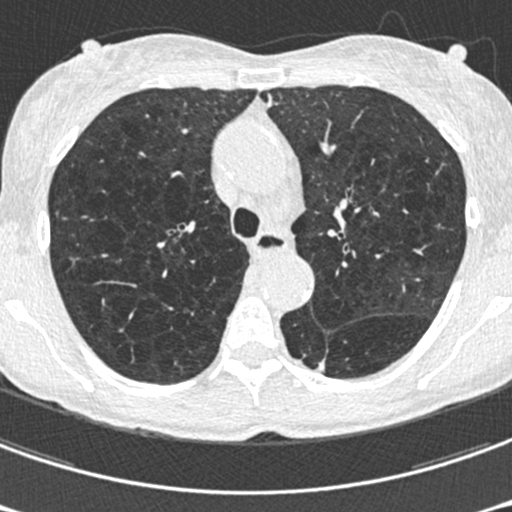
Chest CT, axial plane, 120 kVp, kernel B30f. Slice 435/633 from the bottom of the scan; thickness 0.60 mm; image width 277 mm.
Pulmonary nodule at left=316, top=359, right=325, bottom=372 (box = that reader's outline on this slice), outlined by one of the four readers; longest diameter on this slice 7.4 mm. That reader's ratings, for the whole nodule: texture 5/5 (solid); margin 1/5 (indistinct); sphericity 2/5; calcification absent; internal structure soft tissue; subtlety 4/5; malignancy likelihood 3/5. Scale key (1–5): texture non-solid→solid, margin indistinct→circumscribed, sphericity linear→round, subtlety extremely subtle→obvious, malignancy likelihood highly unlikely→highly suspicious of cancer. Box edges are in pixels from the top-left corner of the image.